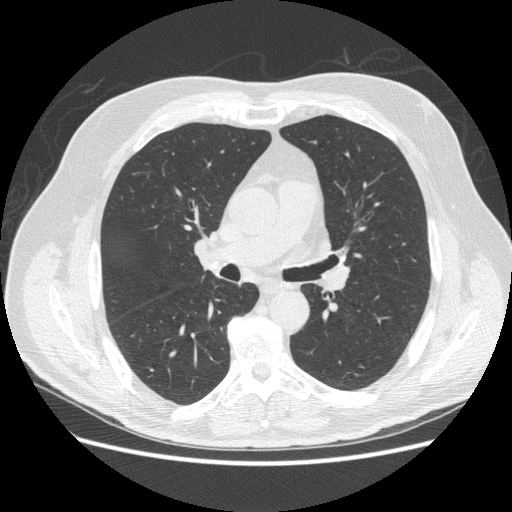
Chest CT, axial plane, 120 kVp, kernel STANDARD. Slice 290/503 from the bottom of the scan; thickness 1.25 mm; image width 380 mm.
Pulmonary nodule outlined by two of the four readers; box left=150, top=368, right=154, bottom=372 (the union of the readers' outlines on this slice); the two outlines give a longest diameter on this slice between 2.7 and 3.3 mm. The readers' ratings, as ranges where they differ, for the whole nodule: texture 5/5 (solid), both readers agreeing; margin 5/5 (circumscribed) from both readers; sphericity from 4/5 to 5/5 (round) across the two readers; calcification solid calcification, both readers agreeing; internal structure soft tissue, both readers agreeing; subtlety 4/5, both readers agreeing; malignancy likelihood 1/5 from both readers. Scale key (1–5): texture non-solid→solid, margin indistinct→circumscribed, sphericity linear→round, subtlety extremely subtle→obvious, malignancy likelihood highly unlikely→highly suspicious of cancer. Box edges are in pixels from the top-left corner of the image.